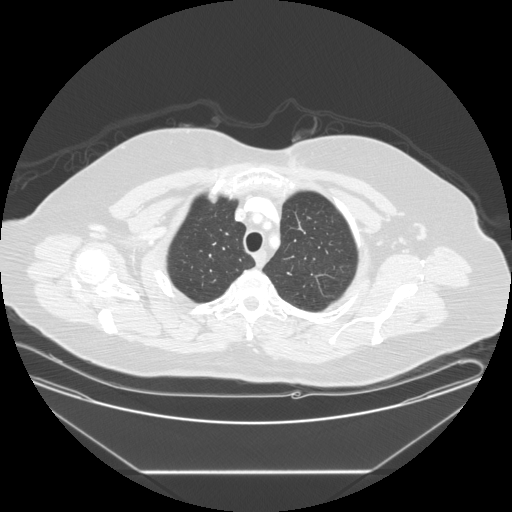
Axial slice 189 of 225 of a chest CT (slice 1 is the lowest), reconstructed with the STANDARD kernel at 120 kVp; 1.25 mm slice thickness and 424 mm image width.
Pulmonary nodule at left=306, top=216, right=311, bottom=220 (box = the union of the readers' outlines on this slice), outlined by all four readers, two of them on this slice; longest diameter on this slice 3.9 mm on average over the two outlines (3.0–4.8 mm). The readers' prevailing ratings and who disagreed, for the whole nodule: texture 5/5 (solid), all four readers agreeing; margin split among the readers: 4/5 (two), 5/5 (circumscribed) (two); sphericity 4/5 by three of four readers; the rest gave 5/5 (round) (one); calcification absent from all four readers; internal structure soft tissue from all four readers; subtlety split among the readers: 2/5 (one), 3/5 (one), 4/5 (one), 5/5 (one); most readers (three of four) put malignancy likelihood at 3/5, others 2/5 (one). Scale key (1–5): texture non-solid→solid, margin indistinct→circumscribed, sphericity linear→round, subtlety extremely subtle→obvious, malignancy likelihood highly unlikely→highly suspicious of cancer. Box edges are in pixels from the top-left corner of the image.